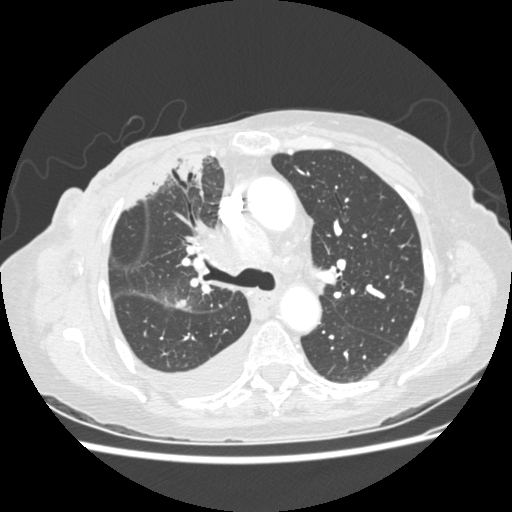
Slice 176/238 of a chest CT, counting up from the lowest; image width 340 mm, slice thickness 1.25 mm. Pulmonary nodule outlined by two of the four readers; box left=174, top=299, right=187, bottom=309 (the union of the readers' outlines on this slice); median longest diameter on this slice 8.8 mm (readers' outlines 8.4–9.2 mm). Median ratings and the readers' spread, for the whole nodule: texture 5/5 (solid) from both readers; median margin 4.5/5 (readers ranged 4/5 to 5/5 (circumscribed)); sphericity 4/5 from both readers; calcification absent, both readers agreeing; internal structure soft tissue, both readers agreeing; subtlety 5/5, both readers agreeing; malignancy likelihood 4/5 at the median of two readers, spread 3–5. Scale key (1–5): texture non-solid→solid, margin indistinct→circumscribed, sphericity linear→round, subtlety extremely subtle→obvious, malignancy likelihood highly unlikely→highly suspicious of cancer. Box edges are in pixels from the top-left corner of the image.
Tube voltage 120 kVp; convolution kernel STANDARD.